Chest CT, axial plane, 120 kVp, kernel B30f. Slice 115/176 from the bottom of the scan; thickness 2.00 mm; image width 300 mm.
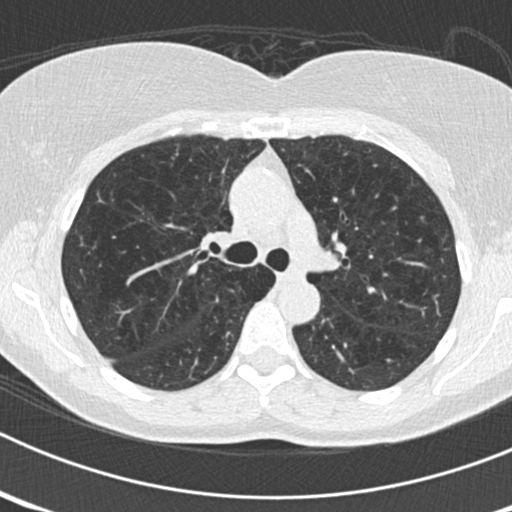
The readers outlined no nodule of 3 mm or more on this slice.